One axial slice (161 of 265, counting up from the lowest) of a chest CT acquired at 120 kVp with the STANDARD kernel; the image is 452 mm wide and the slice is 1.25 mm thick.
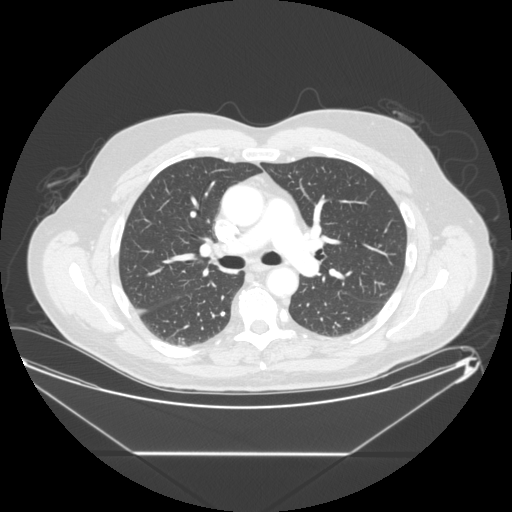
Pulmonary nodule at left=219, top=311, right=226, bottom=317 (box = the union of the readers' outlines on this slice), outlined by three of the four readers; longest diameter on this slice 5.5 mm on average over the three outlines (5.0–5.9 mm). The readers' prevailing ratings and who disagreed, for the whole nodule: texture 5/5 (solid) from all three readers; margin 5/5 (circumscribed) from all three readers; most readers (two of three) put sphericity at 5/5 (round), others 4/5 (one); calcification solid calcification by two of three readers, absent (one); internal structure soft tissue from all three readers; subtlety split among the readers: 3/5 (one), 4/5 (one), 5/5 (one); malignancy likelihood 1/5, all three readers agreeing. Scale key (1–5): texture non-solid→solid, margin indistinct→circumscribed, sphericity linear→round, subtlety extremely subtle→obvious, malignancy likelihood highly unlikely→highly suspicious of cancer. Box edges are in pixels from the top-left corner of the image.